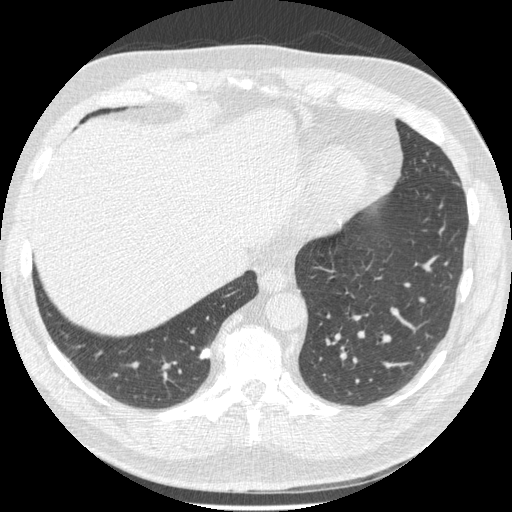
Axial slice 165 of 557 of a chest CT (slice 1 is the lowest), reconstructed with the STANDARD kernel at 120 kVp; 1.25 mm slice thickness and 360 mm image width.
Pulmonary nodule, outlined by all four readers. Box on this slice left=197, top=347, right=211, bottom=359, the union of the readers' outlines on this slice; the four outlines give a longest diameter on this slice between 7.3 and 11.0 mm. Ratings across the readers, for the whole nodule: texture 5/5 (solid) from all four readers; margin from 2/5 to 5/5 (circumscribed) across the four readers; sphericity from 4/5 to 5/5 (round) across the four readers; calcification: solid calcification (two), absent (one), central calcification (one); internal structure soft tissue from all four readers; subtlety from 3/5 to 5/5 across the four readers; malignancy likelihood 1–4/5 (the readers disagree). Scale key (1–5): texture non-solid→solid, margin indistinct→circumscribed, sphericity linear→round, subtlety extremely subtle→obvious, malignancy likelihood highly unlikely→highly suspicious of cancer. Box edges are in pixels from the top-left corner of the image.